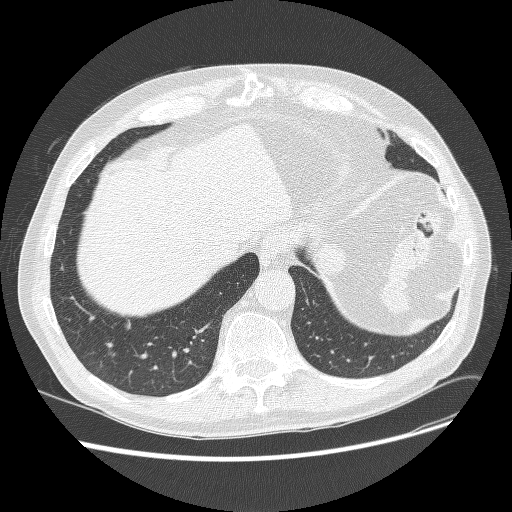
Chest CT, axial plane, 120 kVp, kernel BONE. Slice 80/268 from the bottom of the scan; thickness 1.25 mm; image width 380 mm.
Pulmonary nodule, outlined by all four readers, three of them on this slice. Box on this slice left=124, top=319, right=132, bottom=331, the union of the readers' outlines on this slice; longest diameter on this slice 7.6–9.0 mm across the three outlines. Ratings across the readers, for the whole nodule: texture from 4/5 to 5/5 (solid) across the four readers; margin from 4/5 to 5/5 (circumscribed) across the four readers; sphericity from 3/5 (ovoid) to 4/5 across the four readers; calcification absent from all four readers; internal structure soft tissue from all four readers; subtlety rated between 3 and 4 out of 5 by the four readers; malignancy likelihood rated between 2 and 4 out of 5 by the four readers. Scale key (1–5): texture non-solid→solid, margin indistinct→circumscribed, sphericity linear→round, subtlety extremely subtle→obvious, malignancy likelihood highly unlikely→highly suspicious of cancer. Box edges are in pixels from the top-left corner of the image.